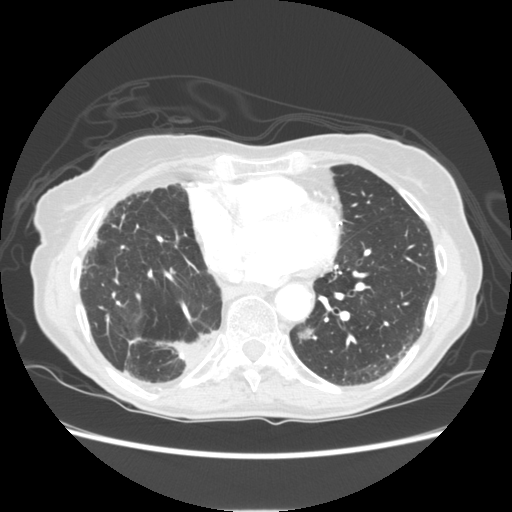
Chest CT, axial plane, 120 kVp, kernel STANDARD. Slice 56/131 from the bottom of the scan; thickness 2.50 mm; image width 360 mm.
Pulmonary nodule outlined by one of the four readers; box left=296, top=326, right=315, bottom=340 (that reader's outline on this slice); longest diameter on this slice 14.5 mm. That reader's ratings, for the whole nodule: texture 3/5 (part-solid); margin 1/5 (indistinct); sphericity 2/5; calcification absent; internal structure soft tissue; subtlety 3/5; malignancy likelihood 1/5. Scale key (1–5): texture non-solid→solid, margin indistinct→circumscribed, sphericity linear→round, subtlety extremely subtle→obvious, malignancy likelihood highly unlikely→highly suspicious of cancer. Box edges are in pixels from the top-left corner of the image.